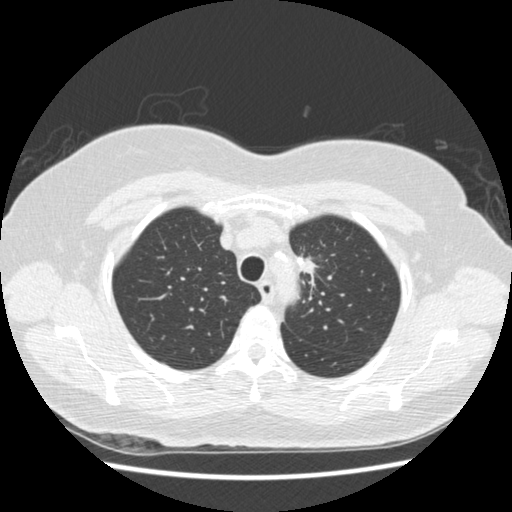
Chest CT, axial plane, 120 kVp, kernel STANDARD. Slice 353/445 from the bottom of the scan; thickness 1.25 mm; image width 330 mm.
Pulmonary nodule, outlined by one of the four readers. Box on this slice left=298, top=257, right=315, bottom=280, that reader's outline on this slice; longest diameter on this slice 17.4 mm. Ratings by that reader, for the whole nodule: texture 5/5 (solid); margin 2/5; sphericity 2/5; calcification absent; internal structure soft tissue; subtlety 5/5; malignancy likelihood 4/5. Scale key (1–5): texture non-solid→solid, margin indistinct→circumscribed, sphericity linear→round, subtlety extremely subtle→obvious, malignancy likelihood highly unlikely→highly suspicious of cancer. Box edges are in pixels from the top-left corner of the image.